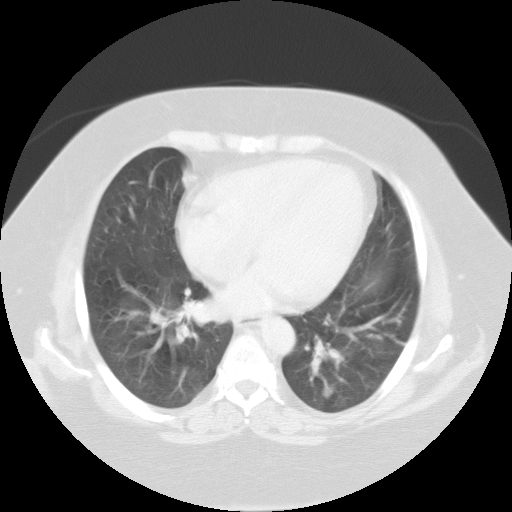
Axial chest CT slice 54 of 102 (counted from the lowest slice); 3.00 mm thick, image width 414 mm. Pulmonary nodule at left=322, top=386, right=333, bottom=398 (box = the union of the readers' outlines on this slice), outlined by all four readers; longest diameter on this slice 7.4–9.9 mm across the four outlines. The readers' ratings, as ranges where they differ, for the whole nodule: texture 5/5 (solid) from all four readers; margin 5/5 (circumscribed), all four readers agreeing; sphericity 5/5 (round), all four readers agreeing; calcification absent from all four readers; internal structure soft tissue, all four readers agreeing; subtlety rated between 3 and 5 out of 5 by the four readers; malignancy likelihood rated between 2 and 5 out of 5 by the four readers. Scale key (1–5): texture non-solid→solid, margin indistinct→circumscribed, sphericity linear→round, subtlety extremely subtle→obvious, malignancy likelihood highly unlikely→highly suspicious of cancer. Box edges are in pixels from the top-left corner of the image.
Scan settings: 135 kVp, FC01 reconstruction kernel.